One axial slice (202 of 276, counting up from the lowest) of a chest CT acquired at 120 kVp with the D kernel; the image is 316 mm wide and the slice is 2.00 mm thick.
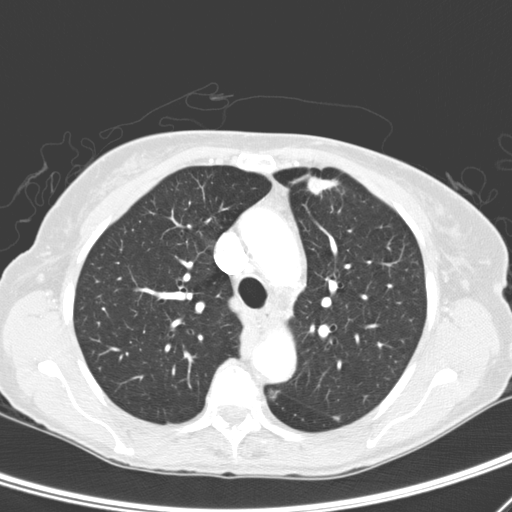
Three pulmonary nodules are outlined on this slice; from the image's left to its right: (1) Pulmonary nodule at left=267, top=389, right=275, bottom=401 (box = the one reader's outline on this slice), outlined by two of the four readers, one of them on this slice; longest diameter on this slice 8.0 mm. The readers' ratings, as ranges where they differ, for the whole nodule: texture from 1/5 (non-solid) to 3/5 (part-solid) across the two readers; margin from 1/5 (indistinct) to 2/5 across the two readers; sphericity from 3/5 (ovoid) to 4/5 across the two readers; calcification absent from both readers; internal structure soft tissue, both readers agreeing; subtlety from 3/5 to 5/5 across the two readers; malignancy likelihood rated between 3 and 4 out of 5 by the two readers. (2) Pulmonary nodule at left=306, top=175, right=340, bottom=198 (box = the union of the readers' outlines on this slice), outlined by three of the four readers; longest diameter on this slice 19.6 mm on average over the three outlines (17.8–21.5 mm). Ratings, by the readers' most common answer with dissent counted, for the whole nodule: most readers (two of three) put texture at 4/5, others 5/5 (solid) (one); most readers (two of three) put margin at 2/5, others 4/5 (one); most readers (two of three) put sphericity at 3/5 (ovoid), others 4/5 (one); calcification absent, all three readers agreeing; internal structure soft tissue from all three readers; subtlety 5/5 from all three readers; malignancy likelihood 5/5 from all three readers. (3) Pulmonary nodule at left=333, top=416, right=339, bottom=420 (box = the union of the readers' outlines on this slice), outlined by two of the four readers; longest diameter on this slice 3.5 mm on average over the two outlines (3.5–3.6 mm). Ratings, by the readers' most common answer with dissent counted, for the whole nodule: texture split among the readers: 2/5 (one), 4/5 (one); margin split among the readers: 2/5 (one), 4/5 (one); sphericity split among the readers: 2/5 (one), 3/5 (ovoid) (one); calcification absent, both readers agreeing; internal structure soft tissue from both readers; subtlety split among the readers: 3/5 (one), 4/5 (one); malignancy likelihood 3/5, both readers agreeing. Scale key (1–5): texture non-solid→solid, margin indistinct→circumscribed, sphericity linear→round, subtlety extremely subtle→obvious, malignancy likelihood highly unlikely→highly suspicious of cancer. Box edges are in pixels from the top-left corner of the image.